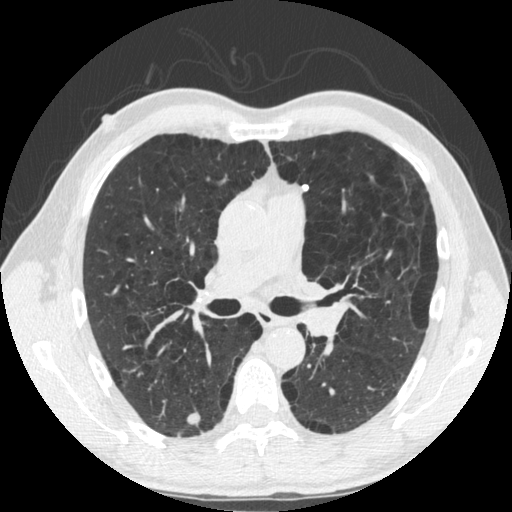
Axial chest CT slice 313 of 535 (counted from the lowest slice); tube voltage 120 kVp, convolution kernel STANDARD; slices 1.25 mm thick, image width 340 mm.
Two pulmonary nodules on this slice, listed from the image's left to its right. (1) Pulmonary nodule, outlined by all four readers. Box on this slice left=186, top=412, right=200, bottom=426, the union of the readers' outlines on this slice; median longest diameter on this slice 9.8 mm (readers' outlines 9.6–10.0 mm). Median ratings and the readers' spread, for the whole nodule: texture 5/5 (solid), all four readers agreeing; margin 5/5 (circumscribed) from all four readers; sphericity 4.5/5 at the median of four readers, spread 3/5 (ovoid) to 5/5 (round); calcification: absent (three), laminated calcification (one); internal structure soft tissue from all four readers; subtlety 5/5 from all four readers; malignancy likelihood 2.5/5 at the median of four readers, spread 1–5. (2) Pulmonary nodule at left=302, top=185, right=309, bottom=191 (box = the union of the readers' outlines on this slice), outlined by two of the four readers; median longest diameter on this slice 5.0 mm (readers' outlines 4.8–5.2 mm). Median ratings and the readers' spread, for the whole nodule: texture 5/5 (solid) from both readers; margin 5/5 (circumscribed) from both readers; median sphericity 4.5/5 (readers ranged 4/5 to 5/5 (round)); calcification solid calcification, both readers agreeing; internal structure soft tissue, both readers agreeing; subtlety 4/5 from both readers; malignancy likelihood 1/5, both readers agreeing. Scale key (1–5): texture non-solid→solid, margin indistinct→circumscribed, sphericity linear→round, subtlety extremely subtle→obvious, malignancy likelihood highly unlikely→highly suspicious of cancer. Box edges are in pixels from the top-left corner of the image.